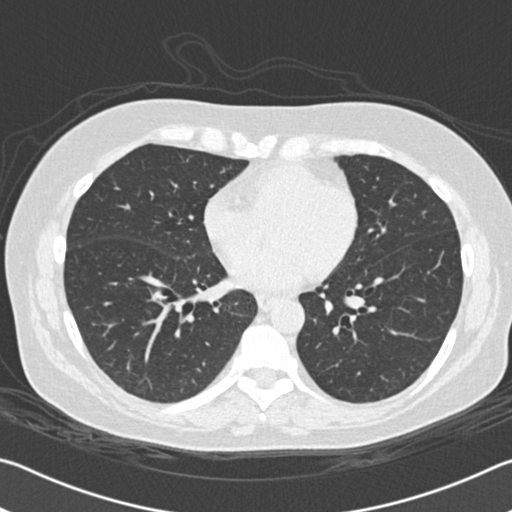
Axial chest CT slice 84 of 172 (counted from the lowest slice); tube voltage 120 kVp, convolution kernel B30f; slices 2.00 mm thick, image width 340 mm.
The readers outlined no nodule of 3 mm or more on this slice.